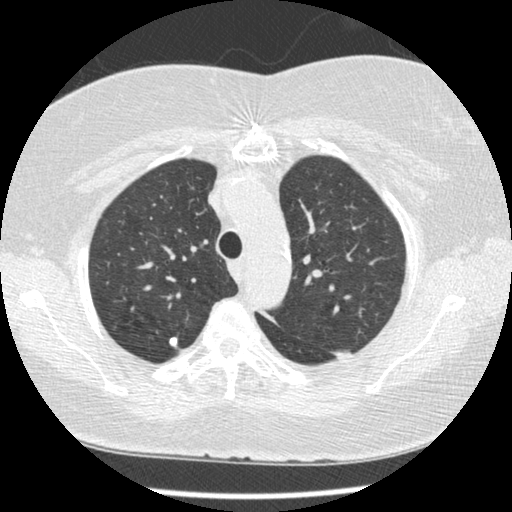
Slice 275/375 of a chest CT, counting up from the lowest; image width 320 mm, slice thickness 1.25 mm. Pulmonary nodule at left=169, top=337, right=178, bottom=347 (box = the union of the readers' outlines on this slice), outlined by two of the four readers; the two outlines give a longest diameter on this slice between 5.8 and 8.0 mm. The readers' ratings, as ranges where they differ, for the whole nodule: texture 5/5 (solid), both readers agreeing; margin 5/5 (circumscribed), both readers agreeing; sphericity from 3/5 (ovoid) to 4/5 across the two readers; calcification split among the readers: solid calcification (one), absent (one); internal structure soft tissue, both readers agreeing; subtlety from 4/5 to 5/5 across the two readers; malignancy likelihood from 1/5 to 3/5 across the two readers. Scale key (1–5): texture non-solid→solid, margin indistinct→circumscribed, sphericity linear→round, subtlety extremely subtle→obvious, malignancy likelihood highly unlikely→highly suspicious of cancer. Box edges are in pixels from the top-left corner of the image.
Tube voltage 120 kVp; convolution kernel STANDARD.